Axial slice 135 of 481 of a chest CT (slice 1 is the lowest), reconstructed with the STANDARD kernel at 120 kVp; 1.25 mm slice thickness and 310 mm image width.
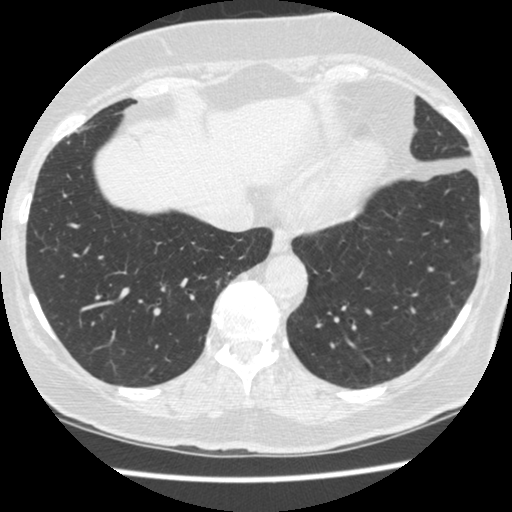
Pulmonary nodule outlined by all four readers, one of them on this slice; box left=472, top=254, right=480, bottom=262 (the one reader's outline on this slice); longest diameter on this slice 6.1 mm. Ratings across the readers, for the whole nodule: texture from 4/5 to 5/5 (solid) across the four readers; margin from 1/5 (indistinct) to 5/5 (circumscribed) across the four readers; sphericity from 3/5 (ovoid) to 5/5 (round) across the four readers; calcification absent from all four readers; internal structure soft tissue, all four readers agreeing; subtlety 4/5, all four readers agreeing; malignancy likelihood rated between 2 and 3 out of 5 by the four readers. Scale key (1–5): texture non-solid→solid, margin indistinct→circumscribed, sphericity linear→round, subtlety extremely subtle→obvious, malignancy likelihood highly unlikely→highly suspicious of cancer. Box edges are in pixels from the top-left corner of the image.